Chest CT, axial plane, 120 kVp, kernel STANDARD. Slice 80/238 from the bottom of the scan; thickness 1.25 mm; image width 360 mm.
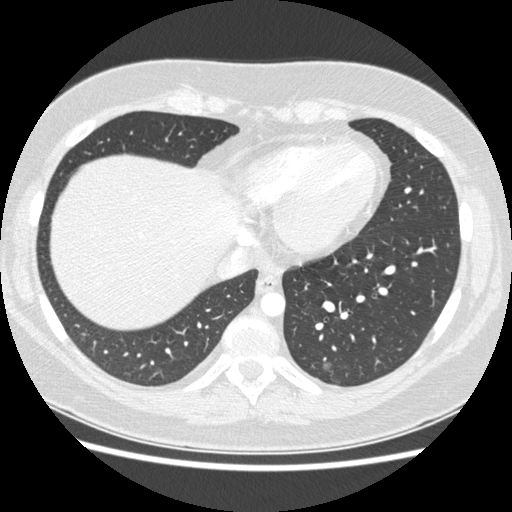
Pulmonary nodule, outlined by three of the four readers. Box on this slice left=322, top=362, right=332, bottom=371, the union of the readers' outlines on this slice; median longest diameter on this slice 7.6 mm (readers' outlines 6.0–7.9 mm). Median ratings and the readers' spread, for the whole nodule: texture 1/5 (non-solid) from all three readers; margin 3/5 at the median of three readers, spread 3/5 to 4/5; sphericity 4/5 at the median of three readers, spread 3/5 (ovoid) to 4/5; calcification absent, all three readers agreeing; internal structure soft tissue, all three readers agreeing; median subtlety 3/5 (readers ranged 1–3); malignancy likelihood 3/5 at the median of three readers, spread 2–4. Scale key (1–5): texture non-solid→solid, margin indistinct→circumscribed, sphericity linear→round, subtlety extremely subtle→obvious, malignancy likelihood highly unlikely→highly suspicious of cancer. Box edges are in pixels from the top-left corner of the image.